Chest CT, axial plane, 120 kVp, kernel BONE. Slice 209/239 from the bottom of the scan; thickness 1.25 mm; image width 300 mm.
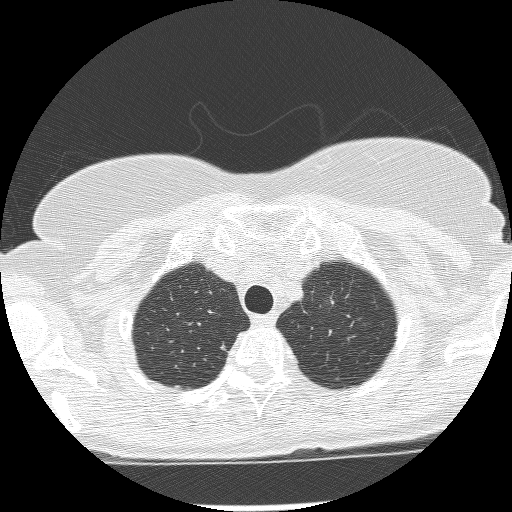
Pulmonary nodule, outlined by three of the four readers. Box on this slice left=220, top=345, right=227, bottom=351, the union of the readers' outlines on this slice; longest diameter on this slice 3.8 mm on average over the three outlines (3.2–4.3 mm). Ratings, by the readers' most common answer with dissent counted, for the whole nodule: texture 5/5 (solid), all three readers agreeing; most readers (two of three) put margin at 5/5 (circumscribed), others 4/5 (one); sphericity split among the readers: 2/5 (one), 4/5 (one), 5/5 (round) (one); calcification absent, all three readers agreeing; internal structure soft tissue from all three readers; subtlety 3/5 by two of three readers; the rest gave 4/5 (one); most readers (two of three) put malignancy likelihood at 3/5, others 2/5 (one). Scale key (1–5): texture non-solid→solid, margin indistinct→circumscribed, sphericity linear→round, subtlety extremely subtle→obvious, malignancy likelihood highly unlikely→highly suspicious of cancer. Box edges are in pixels from the top-left corner of the image.